Chest CT, axial plane, 120 kVp, kernel B30f. Slice 115/192 from the bottom of the scan; thickness 2.00 mm; image width 340 mm.
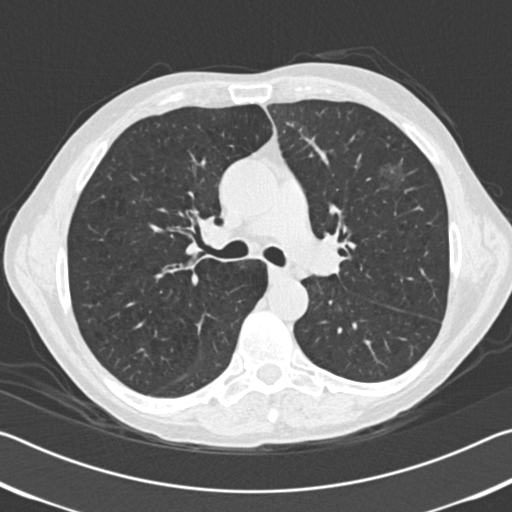
Pulmonary nodule at left=379, top=158, right=417, bottom=191 (box = that reader's outline on this slice), outlined by one of the four readers; longest diameter on this slice 26.4 mm. That reader's ratings, for the whole nodule: texture 1/5 (non-solid); margin 2/5; sphericity 5/5 (round); calcification absent; internal structure soft tissue; subtlety 4/5; malignancy likelihood 3/5. Scale key (1–5): texture non-solid→solid, margin indistinct→circumscribed, sphericity linear→round, subtlety extremely subtle→obvious, malignancy likelihood highly unlikely→highly suspicious of cancer. Box edges are in pixels from the top-left corner of the image.